One axial slice (134 of 321, counting up from the lowest) of a chest CT acquired at 120 kVp with the D kernel; the image is 285 mm wide and the slice is 2.00 mm thick.
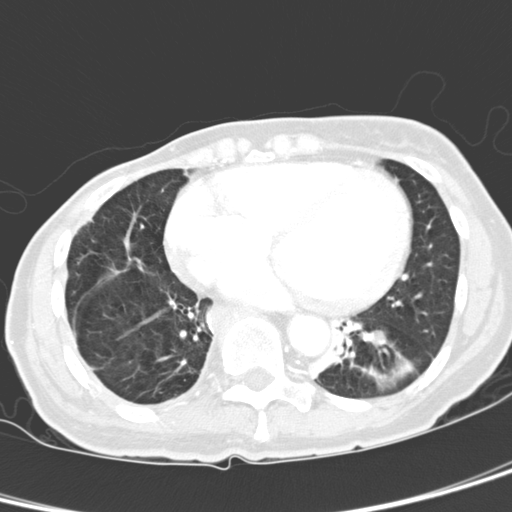
Pulmonary nodule at left=369, top=330, right=388, bottom=347 (box = the union of the readers' outlines on this slice), outlined by all four readers; longest diameter on this slice 9.8–11.1 mm across the four outlines. Ratings across the readers, for the whole nodule: texture from 4/5 to 5/5 (solid) across the four readers; margin from 3/5 to 5/5 (circumscribed) across the four readers; sphericity from 4/5 to 5/5 (round) across the four readers; calcification absent from all four readers; internal structure soft tissue, all four readers agreeing; subtlety from 4/5 to 5/5 across the four readers; malignancy likelihood from 2/5 to 5/5 across the four readers. Scale key (1–5): texture non-solid→solid, margin indistinct→circumscribed, sphericity linear→round, subtlety extremely subtle→obvious, malignancy likelihood highly unlikely→highly suspicious of cancer. Box edges are in pixels from the top-left corner of the image.